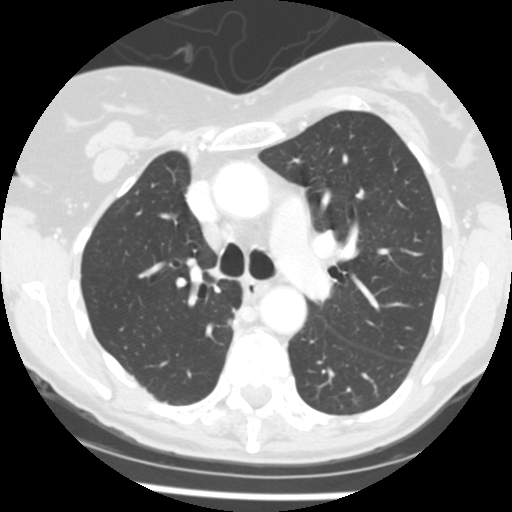
Chest CT, axial plane, 120 kVp, kernel STANDARD. Slice 159/245 from the bottom of the scan; thickness 2.50 mm; image width 280 mm.
Pulmonary nodule at left=227, top=318, right=238, bottom=330 (box = the union of the readers' outlines on this slice), outlined by all four readers, three of them on this slice; longest diameter on this slice 5.5 mm on average over the three outlines (4.2–7.4 mm). The readers' prevailing ratings and who disagreed, for the whole nodule: texture 5/5 (solid) from all four readers; margin 4/5 by two of four readers; the rest gave 3/5 (one), 5/5 (circumscribed) (one); sphericity split among the readers: 2/5 (one), 3/5 (ovoid) (one), 4/5 (one), 5/5 (round) (one); calcification absent, all four readers agreeing; internal structure soft tissue from all four readers; most readers (three of four) put subtlety at 4/5, others 5/5 (one); malignancy likelihood 4/5 by two of four readers; the rest gave 3/5 (one), 5/5 (one). Scale key (1–5): texture non-solid→solid, margin indistinct→circumscribed, sphericity linear→round, subtlety extremely subtle→obvious, malignancy likelihood highly unlikely→highly suspicious of cancer. Box edges are in pixels from the top-left corner of the image.